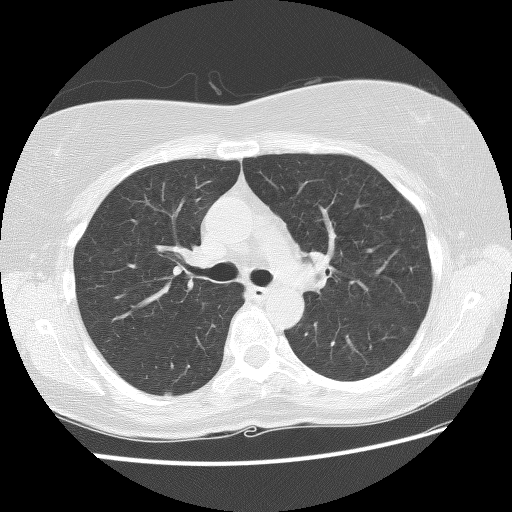
Axial slice 85 of 124 of a chest CT (slice 1 is the lowest), reconstructed with the BONE kernel at 140 kVp; 2.50 mm slice thickness and 330 mm image width.
Pulmonary nodule outlined by one of the four readers; box left=163, top=391, right=173, bottom=397 (that reader's outline on this slice); longest diameter on this slice 7.5 mm. Ratings by that reader, for the whole nodule: texture 5/5 (solid); margin 5/5 (circumscribed); sphericity 3/5 (ovoid); calcification absent; internal structure soft tissue; subtlety 4/5; malignancy likelihood 3/5. Scale key (1–5): texture non-solid→solid, margin indistinct→circumscribed, sphericity linear→round, subtlety extremely subtle→obvious, malignancy likelihood highly unlikely→highly suspicious of cancer. Box edges are in pixels from the top-left corner of the image.